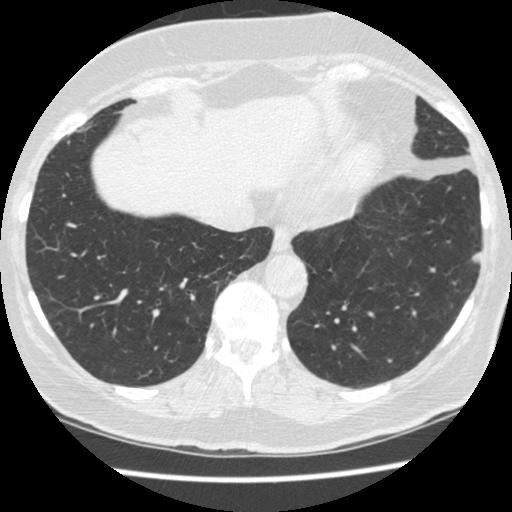
Chest CT, axial plane, 120 kVp, kernel STANDARD. Slice 133/481 from the bottom of the scan; thickness 1.25 mm; image width 310 mm.
Pulmonary nodule, outlined by all four readers. Box on this slice left=470, top=249, right=484, bottom=264, the union of the readers' outlines on this slice; longest diameter on this slice 8.1 mm on average over the four outlines (7.4–9.4 mm). The readers' prevailing ratings and who disagreed, for the whole nodule: texture split among the readers: 4/5 (two), 5/5 (solid) (two); margin 4/5 by two of four readers; the rest gave 1/5 (indistinct) (one), 5/5 (circumscribed) (one); sphericity 5/5 (round) by two of four readers; the rest gave 3/5 (ovoid) (one), 4/5 (one); calcification absent from all four readers; internal structure soft tissue from all four readers; subtlety 4/5 from all four readers; most readers (three of four) put malignancy likelihood at 3/5, others 2/5 (one). Scale key (1–5): texture non-solid→solid, margin indistinct→circumscribed, sphericity linear→round, subtlety extremely subtle→obvious, malignancy likelihood highly unlikely→highly suspicious of cancer. Box edges are in pixels from the top-left corner of the image.